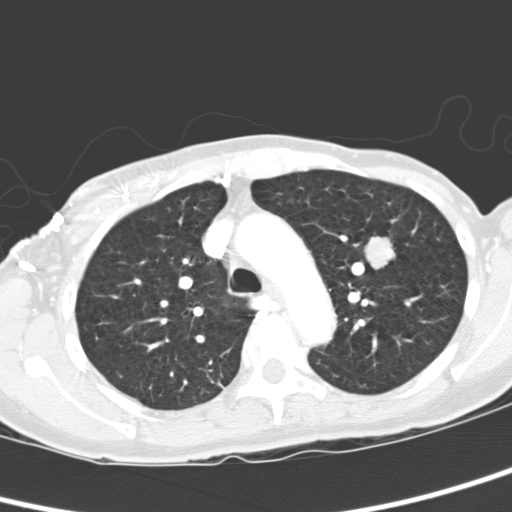
Axial slice 230 of 321 of a chest CT (slice 1 is the lowest), reconstructed with the D kernel at 120 kVp; 2.00 mm slice thickness and 285 mm image width.
Pulmonary nodule outlined by all four readers; box left=362, top=236, right=397, bottom=271 (the union of the readers' outlines on this slice); longest diameter on this slice 18.5–20.9 mm across the four outlines. Ratings across the readers, for the whole nodule: texture 5/5 (solid), all four readers agreeing; margin 5/5 (circumscribed) from all four readers; sphericity from 4/5 to 5/5 (round) across the four readers; calcification absent, all four readers agreeing; internal structure soft tissue from all four readers; subtlety 5/5 from all four readers; malignancy likelihood 2–5/5 (the readers disagree). Scale key (1–5): texture non-solid→solid, margin indistinct→circumscribed, sphericity linear→round, subtlety extremely subtle→obvious, malignancy likelihood highly unlikely→highly suspicious of cancer. Box edges are in pixels from the top-left corner of the image.